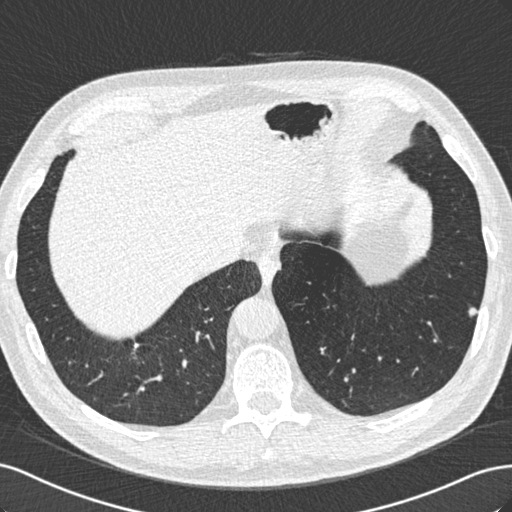
One axial slice (191 of 529, counting up from the lowest) of a chest CT acquired at 120 kVp with the B30f kernel; the image is 360 mm wide and the slice is 0.75 mm thick.
Pulmonary nodule at left=468, top=305, right=478, bottom=317 (box = the union of the readers' outlines on this slice), outlined by three of the four readers; longest diameter on this slice 7.7 mm on average over the three outlines (6.0–9.6 mm). Ratings, by the readers' most common answer with dissent counted, for the whole nodule: texture 5/5 (solid) by two of three readers; the rest gave 4/5 (one); most readers (two of three) put margin at 5/5 (circumscribed), others 4/5 (one); sphericity 5/5 (round) from all three readers; calcification absent from all three readers; internal structure soft tissue, all three readers agreeing; subtlety split among the readers: 3/5 (one), 4/5 (one), 5/5 (one); malignancy likelihood split among the readers: 2/5 (one), 3/5 (one), 4/5 (one). Scale key (1–5): texture non-solid→solid, margin indistinct→circumscribed, sphericity linear→round, subtlety extremely subtle→obvious, malignancy likelihood highly unlikely→highly suspicious of cancer. Box edges are in pixels from the top-left corner of the image.